One axial slice (63 of 101, counting up from the lowest) of a chest CT acquired at 120 kVp with the B31f kernel; the image is 325 mm wide and the slice is 3.00 mm thick.
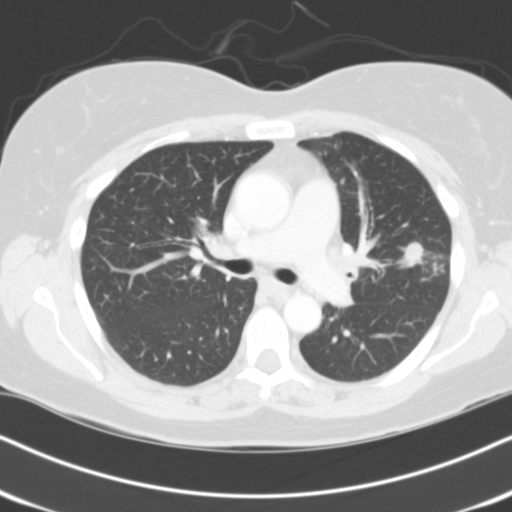
Pulmonary nodule at left=396, top=242, right=425, bottom=270 (box = the union of the readers' outlines on this slice), outlined by all four readers; longest diameter on this slice 18.2 mm on average over the four outlines (12.7–21.6 mm). The readers' prevailing ratings and who disagreed, for the whole nodule: texture split among the readers: 3/5 (part-solid) (two), 5/5 (solid) (two); margin 2/5 by two of four readers; the rest gave 1/5 (indistinct) (one), 5/5 (circumscribed) (one); most readers (three of four) put sphericity at 4/5, others 3/5 (ovoid) (one); calcification absent from all four readers; internal structure soft tissue from all four readers; subtlety 5/5 by two of four readers; the rest gave 2/5 (one), 4/5 (one); malignancy likelihood 4/5 by two of four readers; the rest gave 2/5 (one), 3/5 (one). Scale key (1–5): texture non-solid→solid, margin indistinct→circumscribed, sphericity linear→round, subtlety extremely subtle→obvious, malignancy likelihood highly unlikely→highly suspicious of cancer. Box edges are in pixels from the top-left corner of the image.